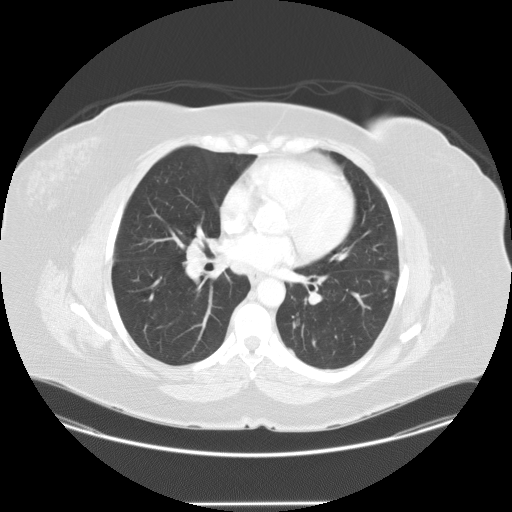
Slice 38/95 of a chest CT, counting up from the lowest; image width 440 mm, slice thickness 2.50 mm. Pulmonary nodule at left=384, top=274, right=389, bottom=280 (box = the union of the readers' outlines on this slice), outlined by all four readers, three of them on this slice; median longest diameter on this slice 4.6 mm (readers' outlines 4.3–6.2 mm). Median ratings and the readers' spread, for the whole nodule: texture 5/5 (solid) from all four readers; margin 4.5/5 at the median of four readers, spread 4/5 to 5/5 (circumscribed); sphericity 4/5 at the median of four readers, spread 3/5 (ovoid) to 5/5 (round); calcification absent from all four readers; internal structure soft tissue from all four readers; median subtlety 3.5/5 (readers ranged 2–4); malignancy likelihood 2.5/5 at the median of four readers, spread 2–3. Scale key (1–5): texture non-solid→solid, margin indistinct→circumscribed, sphericity linear→round, subtlety extremely subtle→obvious, malignancy likelihood highly unlikely→highly suspicious of cancer. Box edges are in pixels from the top-left corner of the image.
Tube voltage 120 kVp; convolution kernel STANDARD.